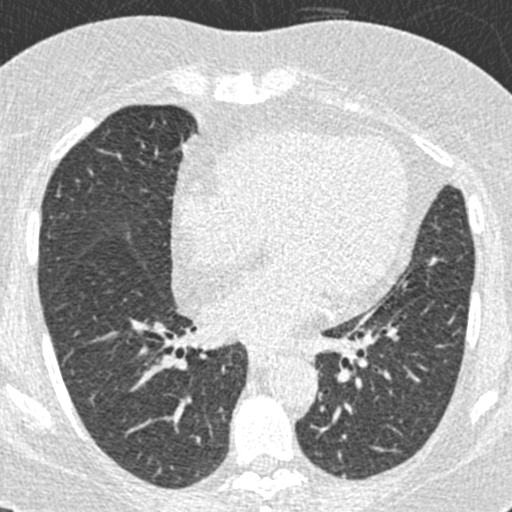
This is axial slice 230 of 423 (slice 1 is the lowest) of a chest CT; the image is 266 mm wide and the slice is 0.75 mm thick. Pulmonary nodule at left=340, top=472, right=347, bottom=479 (box = that reader's outline on this slice), outlined by one of the four readers; longest diameter on this slice 4.2 mm. Ratings by that reader, for the whole nodule: texture 3/5 (part-solid); margin 3/5; sphericity 3/5 (ovoid); calcification absent; internal structure soft tissue; subtlety 5/5; malignancy likelihood 3/5. Scale key (1–5): texture non-solid→solid, margin indistinct→circumscribed, sphericity linear→round, subtlety extremely subtle→obvious, malignancy likelihood highly unlikely→highly suspicious of cancer. Box edges are in pixels from the top-left corner of the image.
Acquired at 120 kVp and reconstructed with the B30f kernel.